Axial chest CT slice 97 of 277 (counted from the lowest slice); tube voltage 120 kVp, convolution kernel STANDARD; slices 1.25 mm thick, image width 450 mm.
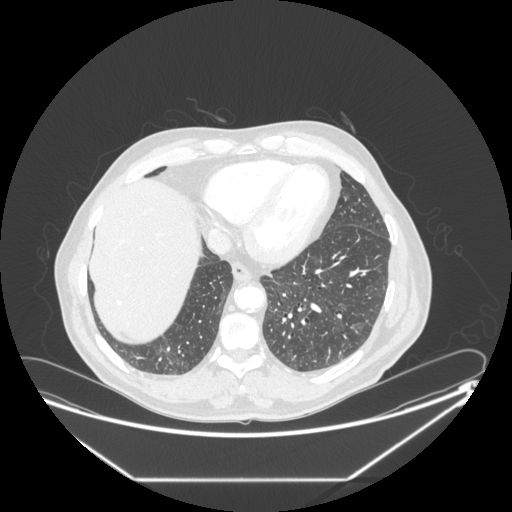
Pulmonary nodule, outlined by two of the four readers. Box on this slice left=343, top=195, right=349, bottom=201, the union of the readers' outlines on this slice; median longest diameter on this slice 3.9 mm (readers' outlines 2.0–5.9 mm). Median ratings and the readers' spread, for the whole nodule: texture 4.5/5 at the median of two readers, spread 4/5 to 5/5 (solid); margin 4/5 at the median of two readers, spread 3/5 to 5/5 (circumscribed); sphericity 3/5 (ovoid) at the median of two readers, spread 2/5 to 4/5; calcification absent, both readers agreeing; internal structure soft tissue, both readers agreeing; median subtlety 4/5 (readers ranged 3–5); malignancy likelihood 2/5, both readers agreeing. Scale key (1–5): texture non-solid→solid, margin indistinct→circumscribed, sphericity linear→round, subtlety extremely subtle→obvious, malignancy likelihood highly unlikely→highly suspicious of cancer. Box edges are in pixels from the top-left corner of the image.